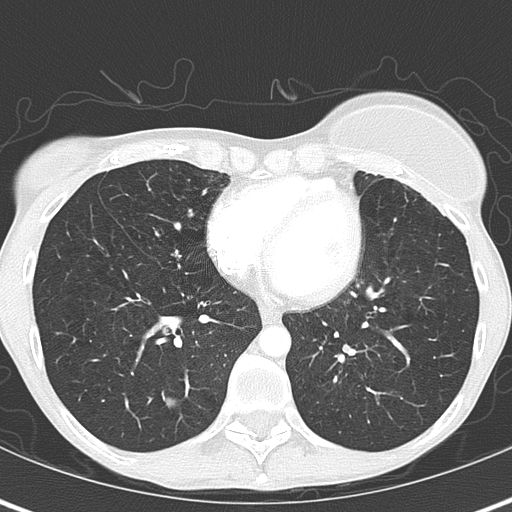
Chest CT, axial plane, 120 kVp, kernel B70f. Slice 159/345 from the bottom of the scan; thickness 2.00 mm; image width 277 mm.
Pulmonary nodule at left=165, top=397, right=177, bottom=408 (box = the union of the readers' outlines on this slice), outlined by all four readers; median longest diameter on this slice 6.2 mm (readers' outlines 5.1–7.3 mm). Median ratings and the readers' spread, for the whole nodule: texture 5/5 (solid) from all four readers; margin 5/5 (circumscribed) from all four readers; median sphericity 4/5 (readers ranged 3/5 (ovoid) to 5/5 (round)); calcification split among the readers: laminated calcification (two), solid calcification (two); internal structure soft tissue from all four readers; subtlety 5/5 from all four readers; malignancy likelihood 1/5, all four readers agreeing. Scale key (1–5): texture non-solid→solid, margin indistinct→circumscribed, sphericity linear→round, subtlety extremely subtle→obvious, malignancy likelihood highly unlikely→highly suspicious of cancer. Box edges are in pixels from the top-left corner of the image.